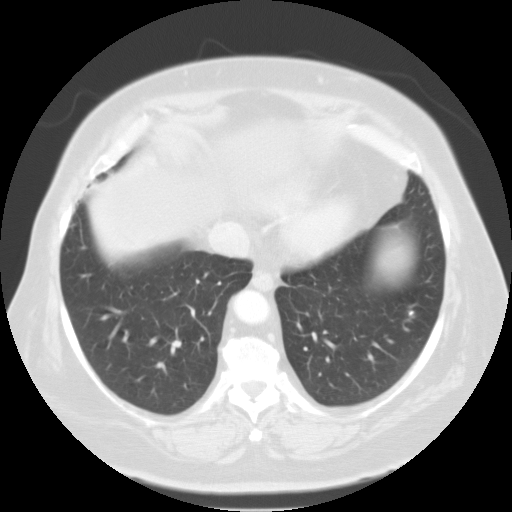
Axial chest CT slice 42 of 110 (counted from the lowest slice); 3.00 mm thick, image width 375 mm. Pulmonary nodule outlined by two of the four readers; box left=409, top=311, right=414, bottom=316 (the union of the readers' outlines on this slice); median longest diameter on this slice 4.7 mm (readers' outlines 4.3–5.2 mm). Median ratings and the readers' spread, for the whole nodule: texture 5/5 (solid), both readers agreeing; margin 5/5 (circumscribed) from both readers; sphericity 4.5/5 at the median of two readers, spread 4/5 to 5/5 (round); calcification solid calcification from both readers; internal structure soft tissue from both readers; median subtlety 4/5 (readers ranged 3–5); malignancy likelihood 1/5, both readers agreeing. Scale key (1–5): texture non-solid→solid, margin indistinct→circumscribed, sphericity linear→round, subtlety extremely subtle→obvious, malignancy likelihood highly unlikely→highly suspicious of cancer. Box edges are in pixels from the top-left corner of the image.
Tube voltage 135 kVp; convolution kernel FC01.